Chest CT, axial plane, 120 kVp, kernel BONE. Slice 172/265 from the bottom of the scan; thickness 1.25 mm; image width 340 mm.
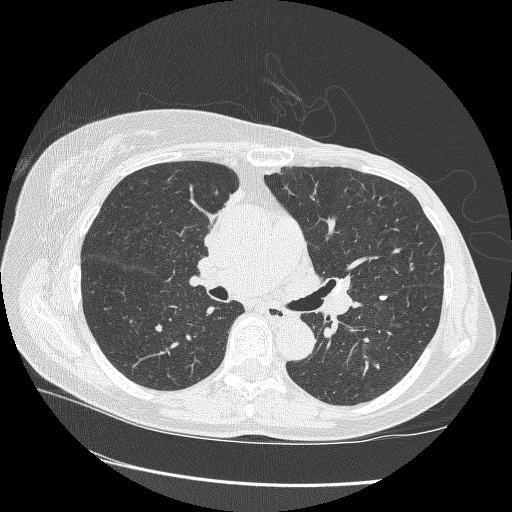
Pulmonary nodule at left=379, top=295, right=388, bottom=301 (box = the union of the readers' outlines on this slice), outlined by three of the four readers; median longest diameter on this slice 6.1 mm (readers' outlines 5.4–6.1 mm). Median ratings and the readers' spread, for the whole nodule: texture 5/5 (solid) from all three readers; margin 5/5 (circumscribed), all three readers agreeing; median sphericity 3/5 (ovoid) (readers ranged 3/5 (ovoid) to 5/5 (round)); calcification solid calcification, all three readers agreeing; internal structure soft tissue, all three readers agreeing; subtlety 4/5 from all three readers; malignancy likelihood 1/5, all three readers agreeing. Scale key (1–5): texture non-solid→solid, margin indistinct→circumscribed, sphericity linear→round, subtlety extremely subtle→obvious, malignancy likelihood highly unlikely→highly suspicious of cancer. Box edges are in pixels from the top-left corner of the image.